One axial slice (57 of 107, counting up from the lowest) of a chest CT acquired at 130 kVp with the B31s kernel; the image is 380 mm wide and the slice is 3.00 mm thick.
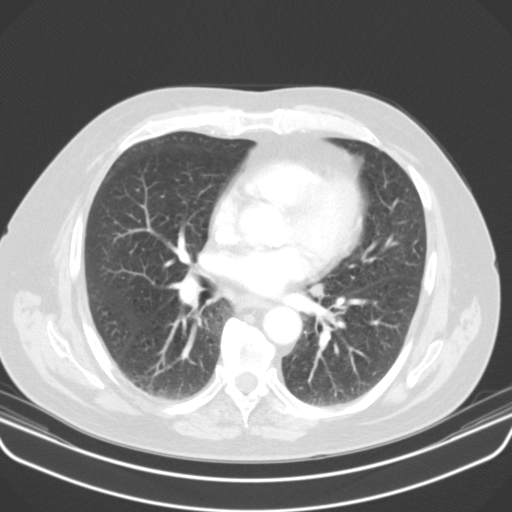
Pulmonary nodule, outlined by all four readers. Box on this slice left=309, top=283, right=324, bottom=299, the union of the readers' outlines on this slice; longest diameter on this slice 11.8 mm on average over the four outlines (10.3–13.0 mm). The readers' prevailing ratings and who disagreed, for the whole nodule: texture 5/5 (solid) from all four readers; margin split among the readers: 4/5 (two), 5/5 (circumscribed) (two); sphericity 5/5 (round) by two of four readers; the rest gave 3/5 (ovoid) (one), 4/5 (one); calcification absent from all four readers; internal structure soft tissue from all four readers; subtlety split among the readers: 3/5 (two), 5/5 (two); malignancy likelihood 5/5 by two of four readers; the rest gave 2/5 (one), 3/5 (one). Scale key (1–5): texture non-solid→solid, margin indistinct→circumscribed, sphericity linear→round, subtlety extremely subtle→obvious, malignancy likelihood highly unlikely→highly suspicious of cancer. Box edges are in pixels from the top-left corner of the image.